Axial chest CT slice 211 of 474 (counted from the lowest slice); tube voltage 120 kVp, convolution kernel STANDARD; slices 1.25 mm thick, image width 330 mm.
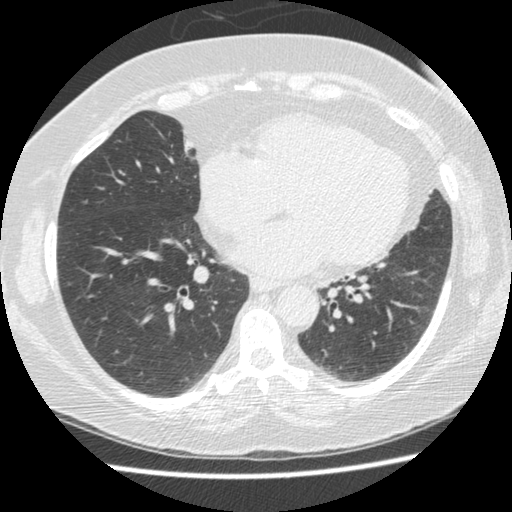
No nodule of 3 mm or larger was outlined by any of the four readers on this slice.